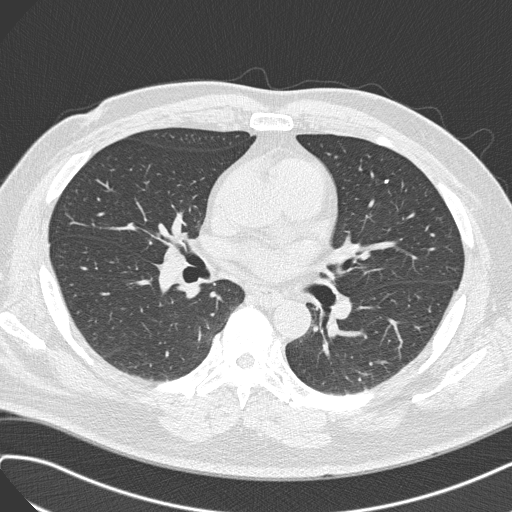
Axial chest CT slice 169 of 308 (counted from the lowest slice); 1.00 mm thick, image width 360 mm. Pulmonary nodule outlined by one of the four readers; box left=384, top=179, right=390, bottom=184 (that reader's outline on this slice); longest diameter on this slice 4.7 mm. That reader's ratings, for the whole nodule: texture 5/5 (solid); margin 5/5 (circumscribed); sphericity 5/5 (round); calcification solid calcification; internal structure soft tissue; subtlety 3/5; malignancy likelihood 1/5. Scale key (1–5): texture non-solid→solid, margin indistinct→circumscribed, sphericity linear→round, subtlety extremely subtle→obvious, malignancy likelihood highly unlikely→highly suspicious of cancer. Box edges are in pixels from the top-left corner of the image.
Acquired at 120 kVp and reconstructed with the B45f kernel.